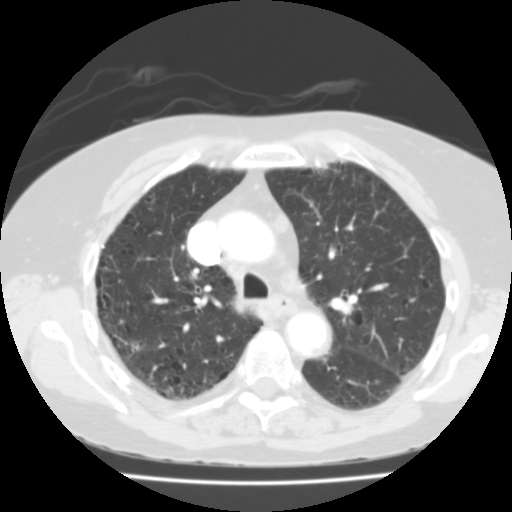
Slice 93/136 of a chest CT, counting up from the lowest; image width 330 mm, slice thickness 2.00 mm. Pulmonary nodule at left=130, top=340, right=141, bottom=349 (box = the union of the readers' outlines on this slice), outlined by all four readers, two of them on this slice; longest diameter on this slice 4.9 mm on average over the two outlines (2.3–7.5 mm). Ratings, by the readers' most common answer with dissent counted, for the whole nodule: texture split among the readers: 4/5 (two), 5/5 (solid) (two); margin 3/5 by two of four readers; the rest gave 4/5 (one), 5/5 (circumscribed) (one); sphericity 4/5 by two of four readers; the rest gave 3/5 (ovoid) (one), 5/5 (round) (one); calcification absent from all four readers; internal structure soft tissue, all four readers agreeing; subtlety 3/5 by two of four readers; the rest gave 4/5 (one), 5/5 (one); malignancy likelihood 3/5 by two of four readers; the rest gave 2/5 (one), 4/5 (one). Scale key (1–5): texture non-solid→solid, margin indistinct→circumscribed, sphericity linear→round, subtlety extremely subtle→obvious, malignancy likelihood highly unlikely→highly suspicious of cancer. Box edges are in pixels from the top-left corner of the image.
Acquired at 135 kVp and reconstructed with the FC03 kernel.